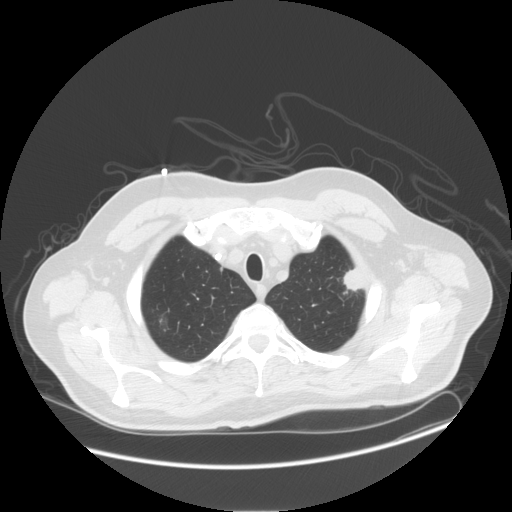
Axial slice 124 of 143 of a chest CT (slice 1 is the lowest), reconstructed with the STANDARD kernel at 120 kVp; 2.50 mm slice thickness and 440 mm image width.
Pulmonary nodule, outlined by all four readers. Box on this slice left=342, top=263, right=368, bottom=293, the union of the readers' outlines on this slice; the four outlines give a longest diameter on this slice between 19.8 and 25.8 mm. Ratings across the readers, for the whole nodule: texture from 4/5 to 5/5 (solid) across the four readers; margin from 4/5 to 5/5 (circumscribed) across the four readers; sphericity from 3/5 (ovoid) to 5/5 (round) across the four readers; calcification absent, all four readers agreeing; internal structure soft tissue from all four readers; subtlety 3–5/5 (the readers disagree); malignancy likelihood 2–5/5 (the readers disagree). Scale key (1–5): texture non-solid→solid, margin indistinct→circumscribed, sphericity linear→round, subtlety extremely subtle→obvious, malignancy likelihood highly unlikely→highly suspicious of cancer. Box edges are in pixels from the top-left corner of the image.